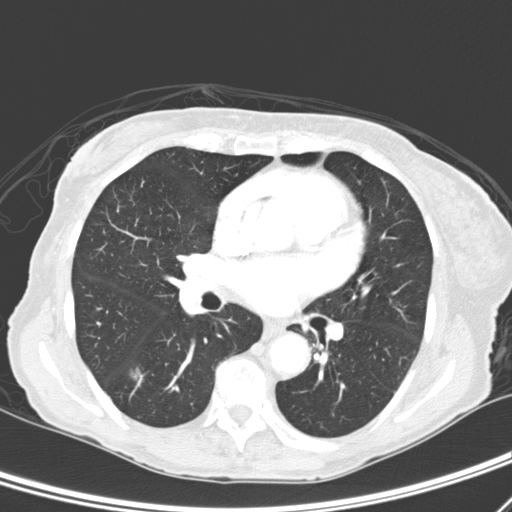
One axial slice (154 of 276, counting up from the lowest) of a chest CT acquired at 120 kVp with the D kernel; the image is 316 mm wide and the slice is 2.00 mm thick.
Pulmonary nodule, outlined by two of the four readers. Box on this slice left=128, top=367, right=140, bottom=380, the union of the readers' outlines on this slice; longest diameter on this slice 8.6 mm on average over the two outlines (8.4–8.9 mm). Ratings, by the readers' most common answer with dissent counted, for the whole nodule: texture split among the readers: 2/5 (one), 3/5 (part-solid) (one); margin split among the readers: 1/5 (indistinct) (one), 2/5 (one); sphericity split among the readers: 2/5 (one), 3/5 (ovoid) (one); calcification absent from both readers; internal structure soft tissue, both readers agreeing; subtlety split among the readers: 4/5 (one), 5/5 (one); malignancy likelihood 3/5 from both readers. Scale key (1–5): texture non-solid→solid, margin indistinct→circumscribed, sphericity linear→round, subtlety extremely subtle→obvious, malignancy likelihood highly unlikely→highly suspicious of cancer. Box edges are in pixels from the top-left corner of the image.